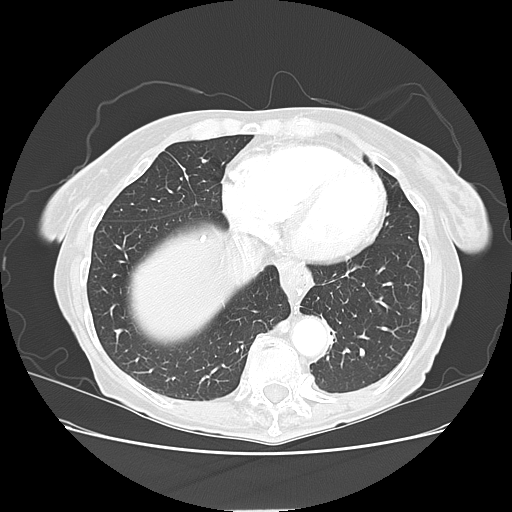
Slice 55/133 of a chest CT, counting up from the lowest; image width 360 mm, slice thickness 2.50 mm. Pulmonary nodule, outlined by one of the four readers. Box on this slice left=200, top=235, right=206, bottom=243, that reader's outline on this slice; longest diameter on this slice 5.8 mm. Ratings by that reader, for the whole nodule: texture 5/5 (solid); margin 5/5 (circumscribed); sphericity 3/5 (ovoid); calcification solid calcification; internal structure soft tissue; subtlety 4/5; malignancy likelihood 1/5. Scale key (1–5): texture non-solid→solid, margin indistinct→circumscribed, sphericity linear→round, subtlety extremely subtle→obvious, malignancy likelihood highly unlikely→highly suspicious of cancer. Box edges are in pixels from the top-left corner of the image.
Scan settings: 120 kVp, LUNG reconstruction kernel.